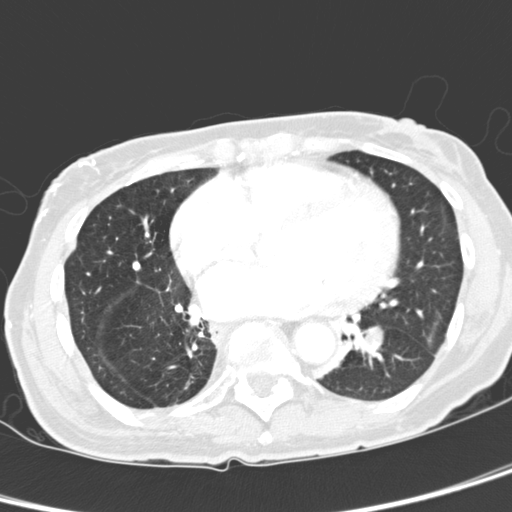
Axial chest CT slice 150 of 321 (counted from the lowest slice); tube voltage 120 kVp, convolution kernel D; slices 2.00 mm thick, image width 285 mm.
Pulmonary nodule outlined by all four readers; box left=362, top=326, right=384, bottom=349 (the union of the readers' outlines on this slice); median longest diameter on this slice 12.8 mm (readers' outlines 11.3–12.9 mm). Ratings, median across the readers with their spread, for the whole nodule: median texture 4.5/5 (readers ranged 4/5 to 5/5 (solid)); margin 4.5/5 at the median of four readers, spread 3/5 to 5/5 (circumscribed); sphericity 5/5 (round) at the median of four readers, spread 4/5 to 5/5 (round); calcification absent from all four readers; internal structure soft tissue, all four readers agreeing; median subtlety 5/5 (readers ranged 4–5); median malignancy likelihood 4/5 (readers ranged 2–5). Scale key (1–5): texture non-solid→solid, margin indistinct→circumscribed, sphericity linear→round, subtlety extremely subtle→obvious, malignancy likelihood highly unlikely→highly suspicious of cancer. Box edges are in pixels from the top-left corner of the image.